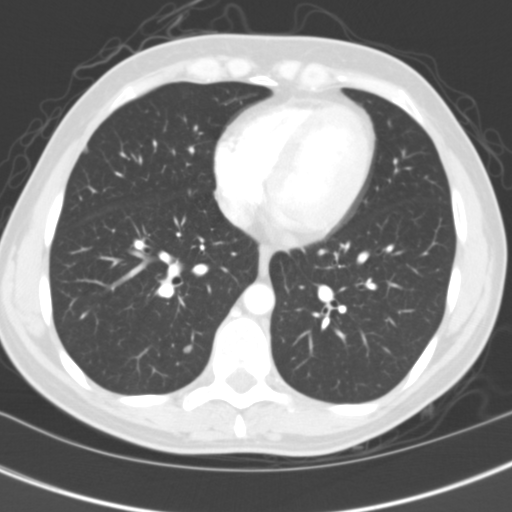
Axial chest CT slice 57 of 122 (counted from the lowest slice); 3.00 mm thick, image width 290 mm. Two pulmonary nodules are outlined on this slice; from the image's left to its right: (1) Pulmonary nodule, outlined by two of the four readers. Box on this slice left=83, top=147, right=89, bottom=153, the union of the readers' outlines on this slice; longest diameter on this slice 3.9 mm on average over the two outlines (3.8–4.1 mm). Ratings, by the readers' most common answer with dissent counted, for the whole nodule: texture split among the readers: 4/5 (one), 5/5 (solid) (one); margin 4/5, both readers agreeing; sphericity split among the readers: 2/5 (one), 4/5 (one); calcification absent from both readers; internal structure soft tissue, both readers agreeing; subtlety split among the readers: 4/5 (one), 5/5 (one); malignancy likelihood split among the readers: 1/5 (one), 3/5 (one). (2) Pulmonary nodule outlined by two of the four readers; box left=183, top=344, right=193, bottom=354 (the union of the readers' outlines on this slice); median longest diameter on this slice 6.9 mm (readers' outlines 6.8–6.9 mm). Median ratings and the readers' spread, for the whole nodule: texture 4/5 at the median of two readers, spread 3/5 (part-solid) to 5/5 (solid); margin 4.5/5 at the median of two readers, spread 4/5 to 5/5 (circumscribed); sphericity 3/5 (ovoid), both readers agreeing; calcification absent from both readers; internal structure soft tissue from both readers; subtlety 3.5/5 at the median of two readers, spread 2–5; malignancy likelihood 3/5 at the median of two readers, spread 2–4. Scale key (1–5): texture non-solid→solid, margin indistinct→circumscribed, sphericity linear→round, subtlety extremely subtle→obvious, malignancy likelihood highly unlikely→highly suspicious of cancer. Box edges are in pixels from the top-left corner of the image.
Tube voltage 120 kVp; convolution kernel B31f.